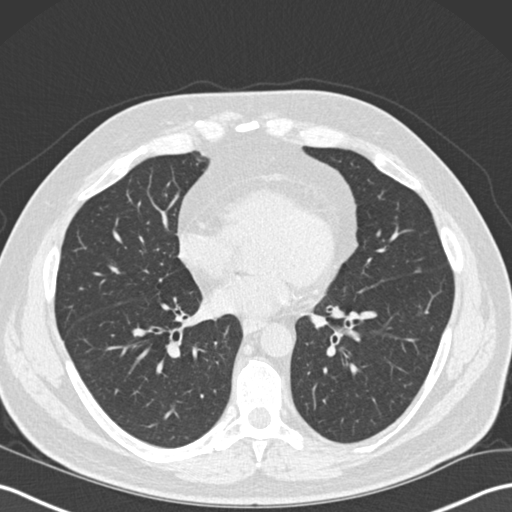
This is axial slice 89 of 191 (slice 1 is the lowest) of a chest CT; the image is 350 mm wide and the slice is 2.00 mm thick. Pulmonary nodule, outlined by all four readers. Box on this slice left=413, top=266, right=422, bottom=274, the union of the readers' outlines on this slice; longest diameter on this slice 5.3 mm on average over the four outlines (4.4–6.5 mm). Ratings, by the readers' most common answer with dissent counted, for the whole nodule: texture 2/5 by two of four readers; the rest gave 1/5 (non-solid) (one), 5/5 (solid) (one); margin 3/5 by two of four readers; the rest gave 2/5 (one), 4/5 (one); sphericity 3/5 (ovoid) from all four readers; calcification absent, all four readers agreeing; internal structure soft tissue, all four readers agreeing; subtlety 4/5 by two of four readers; the rest gave 2/5 (one), 5/5 (one); malignancy likelihood 2/5 from all four readers. Scale key (1–5): texture non-solid→solid, margin indistinct→circumscribed, sphericity linear→round, subtlety extremely subtle→obvious, malignancy likelihood highly unlikely→highly suspicious of cancer. Box edges are in pixels from the top-left corner of the image.
Tube voltage 120 kVp; convolution kernel B30f.